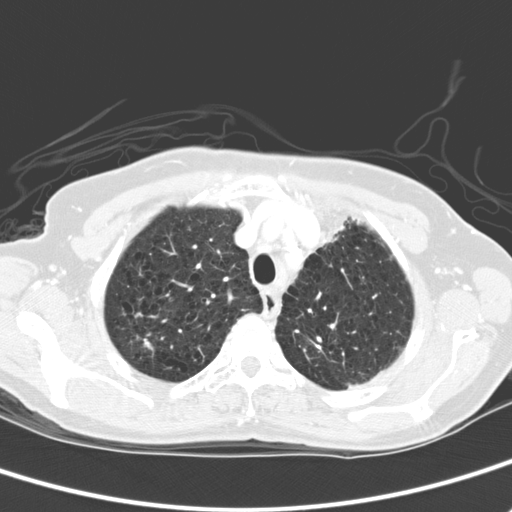
This is axial slice 208 of 280 (slice 1 is the lowest) of a chest CT; the image is 314 mm wide and the slice is 2.00 mm thick. Pulmonary nodule, outlined by all four readers, three of them on this slice. Box on this slice left=144, top=339, right=154, bottom=351, the union of the readers' outlines on this slice; the three outlines give a longest diameter on this slice between 5.7 and 9.6 mm. Ratings across the readers, for the whole nodule: texture from 3/5 (part-solid) to 5/5 (solid) across the four readers; margin from 1/5 (indistinct) to 5/5 (circumscribed) across the four readers; sphericity from 2/5 to 4/5 across the four readers; calcification absent, all four readers agreeing; internal structure soft tissue, all four readers agreeing; subtlety rated between 2 and 5 out of 5 by the four readers; malignancy likelihood 3–5/5 (the readers disagree). Scale key (1–5): texture non-solid→solid, margin indistinct→circumscribed, sphericity linear→round, subtlety extremely subtle→obvious, malignancy likelihood highly unlikely→highly suspicious of cancer. Box edges are in pixels from the top-left corner of the image.
Scan settings: 120 kVp, D reconstruction kernel.